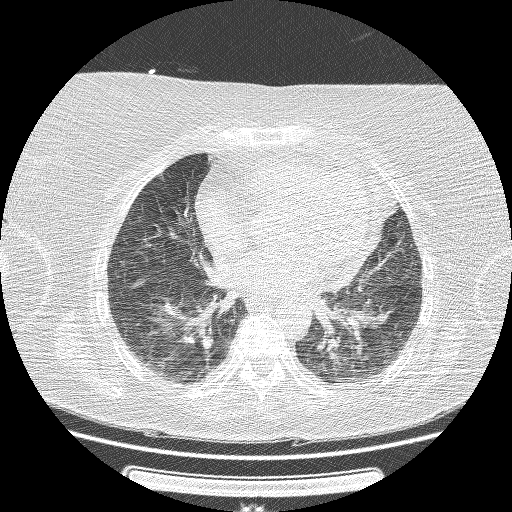
Slice 63/162 of a chest CT, counting up from the lowest; image width 360 mm, slice thickness 1.25 mm. Pulmonary nodule outlined by all four readers, one of them on this slice; box left=158, top=175, right=164, bottom=180 (the one reader's outline on this slice); longest diameter on this slice 5.1 mm. Median ratings and the readers' spread, for the whole nodule: texture 5/5 (solid), all four readers agreeing; margin 4/5, all four readers agreeing; median sphericity 4/5 (readers ranged 3/5 (ovoid) to 4/5); calcification: absent (three), solid calcification (one); internal structure soft tissue from all four readers; median subtlety 4.5/5 (readers ranged 4–5); malignancy likelihood 3/5 at the median of four readers, spread 1–3. Scale key (1–5): texture non-solid→solid, margin indistinct→circumscribed, sphericity linear→round, subtlety extremely subtle→obvious, malignancy likelihood highly unlikely→highly suspicious of cancer. Box edges are in pixels from the top-left corner of the image.
Tube voltage 120 kVp; convolution kernel BONE.